Axial chest CT slice 110 of 149 (counted from the lowest slice); tube voltage 120 kVp, convolution kernel STANDARD; slices 2.50 mm thick, image width 400 mm.
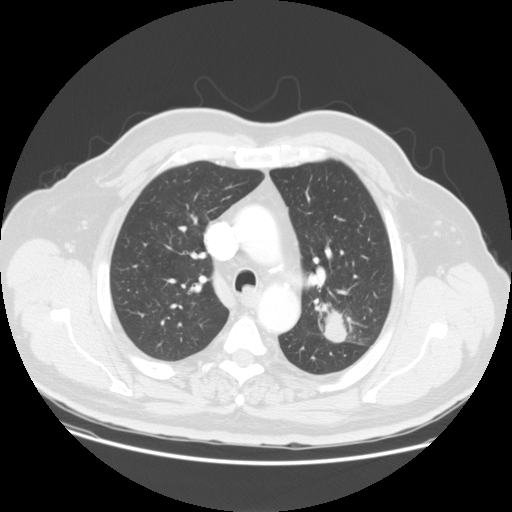
Pulmonary nodule at left=314, top=299, right=347, bottom=342 (box = the union of the readers' outlines on this slice), outlined by three of the four readers; longest diameter on this slice 30.7 mm on average over the three outlines (26.0–39.2 mm). The readers' prevailing ratings and who disagreed, for the whole nodule: texture 5/5 (solid), all three readers agreeing; most readers (two of three) put margin at 4/5, others 5/5 (circumscribed) (one); sphericity 4/5 by two of three readers; the rest gave 5/5 (round) (one); calcification absent from all three readers; internal structure soft tissue from all three readers; subtlety 5/5, all three readers agreeing; malignancy likelihood 5/5 by two of three readers; the rest gave 4/5 (one). Scale key (1–5): texture non-solid→solid, margin indistinct→circumscribed, sphericity linear→round, subtlety extremely subtle→obvious, malignancy likelihood highly unlikely→highly suspicious of cancer. Box edges are in pixels from the top-left corner of the image.